One axial slice (108 of 137, counting up from the lowest) of a chest CT acquired at 120 kVp with the STANDARD kernel; the image is 400 mm wide and the slice is 2.50 mm thick.
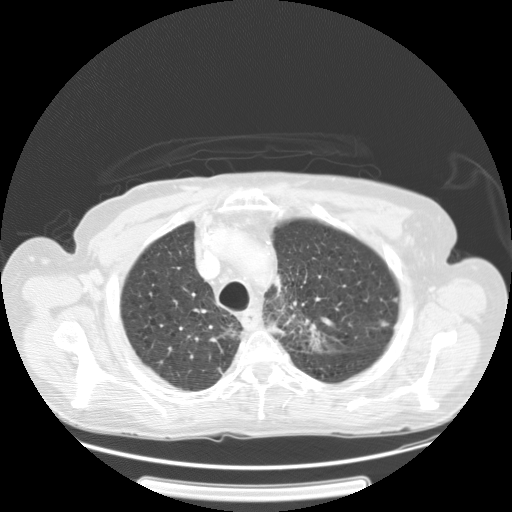
Two pulmonary nodules are outlined on this slice; from the image's left to its right: (1) Pulmonary nodule at left=268, top=324, right=284, bottom=335 (box = that reader's outline on this slice), outlined by one of the four readers; longest diameter on this slice 14.0 mm. That reader's ratings, for the whole nodule: texture 3/5 (part-solid); margin 1/5 (indistinct); sphericity 4/5; calcification absent; internal structure soft tissue; subtlety 4/5; malignancy likelihood 3/5. (2) Pulmonary nodule, outlined by all four readers. Box on this slice left=379, top=320, right=389, bottom=326, the union of the readers' outlines on this slice; longest diameter on this slice 7.2 mm on average over the four outlines (5.5–9.1 mm). Ratings, by the readers' most common answer with dissent counted, for the whole nodule: texture 5/5 (solid) by two of four readers; the rest gave 2/5 (one), 4/5 (one); margin split among the readers: 1/5 (indistinct) (one), 3/5 (one), 4/5 (one), 5/5 (circumscribed) (one); sphericity 3/5 (ovoid) by two of four readers; the rest gave 4/5 (one), 5/5 (round) (one); calcification absent from all four readers; internal structure soft tissue from all four readers; subtlety 4/5 by three of four readers; the rest gave 3/5 (one); malignancy likelihood split among the readers: 2/5 (two), 4/5 (two). Scale key (1–5): texture non-solid→solid, margin indistinct→circumscribed, sphericity linear→round, subtlety extremely subtle→obvious, malignancy likelihood highly unlikely→highly suspicious of cancer. Box edges are in pixels from the top-left corner of the image.